Chest CT, axial plane, 120 kVp, kernel STANDARD. Slice 63/471 from the bottom of the scan; thickness 1.25 mm; image width 300 mm.
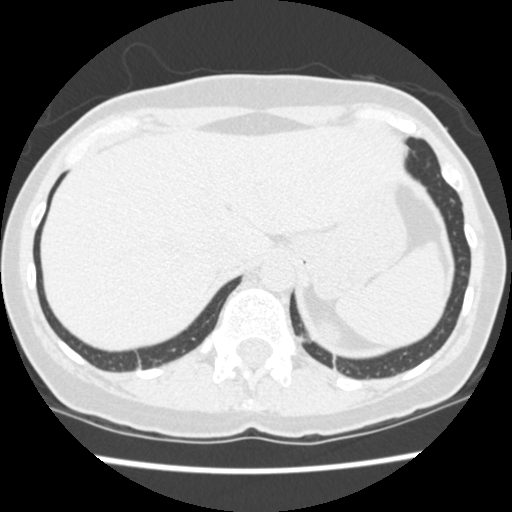
Pulmonary nodule at left=449, top=197, right=456, bottom=204 (box = the union of the readers' outlines on this slice), outlined by all four readers, two of them on this slice; median longest diameter on this slice 3.9 mm (readers' outlines 2.5–5.4 mm). Ratings, median across the readers with their spread, for the whole nodule: texture 5/5 (solid) from all four readers; median margin 4/5 (readers ranged 4/5 to 5/5 (circumscribed)); median sphericity 3/5 (ovoid) (readers ranged 3/5 (ovoid) to 5/5 (round)); calcification absent from all four readers; internal structure soft tissue from all four readers; subtlety 3/5 at the median of four readers, spread 3–4; median malignancy likelihood 3/5 (readers ranged 2–4). Scale key (1–5): texture non-solid→solid, margin indistinct→circumscribed, sphericity linear→round, subtlety extremely subtle→obvious, malignancy likelihood highly unlikely→highly suspicious of cancer. Box edges are in pixels from the top-left corner of the image.